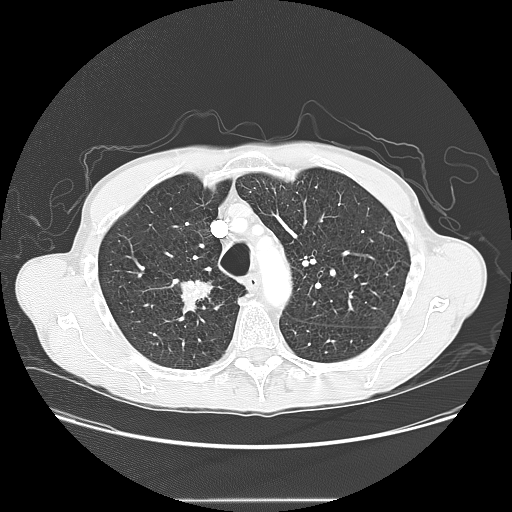
Axial chest CT slice 110 of 145 (counted from the lowest slice); tube voltage 120 kVp, convolution kernel LUNG; slices 2.50 mm thick, image width 400 mm.
Pulmonary nodule at left=179, top=279, right=215, bottom=315 (box = the union of the readers' outlines on this slice), outlined by all four readers; longest diameter on this slice 33.1 mm on average over the four outlines (30.5–36.5 mm). The readers' prevailing ratings and who disagreed, for the whole nodule: most readers (three of four) put texture at 5/5 (solid), others 4/5 (one); margin 3/5 by two of four readers; the rest gave 2/5 (one), 4/5 (one); sphericity 4/5 by two of four readers; the rest gave 3/5 (ovoid) (one), 5/5 (round) (one); calcification absent from all four readers; internal structure soft tissue, all four readers agreeing; subtlety 5/5, all four readers agreeing; malignancy likelihood 5/5 by three of four readers; the rest gave 4/5 (one). Scale key (1–5): texture non-solid→solid, margin indistinct→circumscribed, sphericity linear→round, subtlety extremely subtle→obvious, malignancy likelihood highly unlikely→highly suspicious of cancer. Box edges are in pixels from the top-left corner of the image.